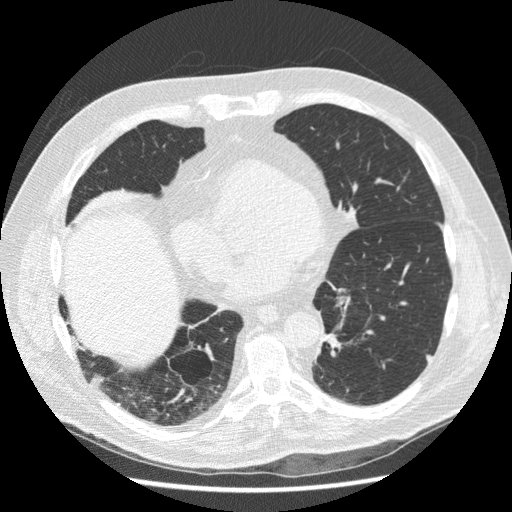
Chest CT, axial plane, 120 kVp, kernel STANDARD. Slice 76/216 from the bottom of the scan; thickness 1.25 mm; image width 360 mm.
Pulmonary nodule, outlined by two of the four readers. Box on this slice left=425, top=355, right=432, bottom=362, the union of the readers' outlines on this slice; the two outlines give a longest diameter on this slice between 5.4 and 5.7 mm. Ratings across the readers, for the whole nodule: texture 5/5 (solid), both readers agreeing; margin from 3/5 to 5/5 (circumscribed) across the two readers; sphericity from 3/5 (ovoid) to 5/5 (round) across the two readers; calcification absent from both readers; internal structure soft tissue, both readers agreeing; subtlety rated between 3 and 4 out of 5 by the two readers; malignancy likelihood 2/5 from both readers. Scale key (1–5): texture non-solid→solid, margin indistinct→circumscribed, sphericity linear→round, subtlety extremely subtle→obvious, malignancy likelihood highly unlikely→highly suspicious of cancer. Box edges are in pixels from the top-left corner of the image.